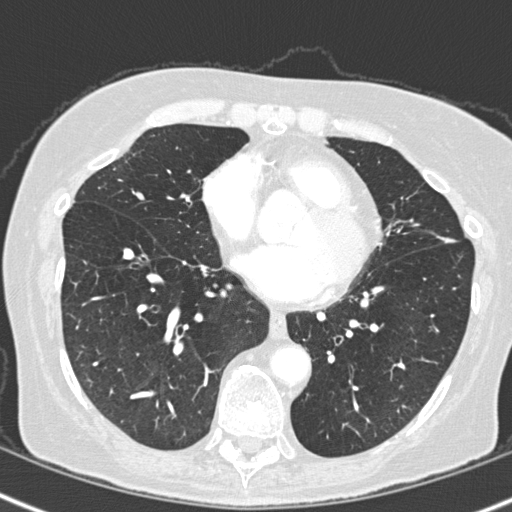
Axial slice 132 of 308 of a chest CT (slice 1 is the lowest), reconstructed with the B45f kernel at 120 kVp; 1.00 mm slice thickness and 300 mm image width.
The readers outlined no nodule of 3 mm or more on this slice.